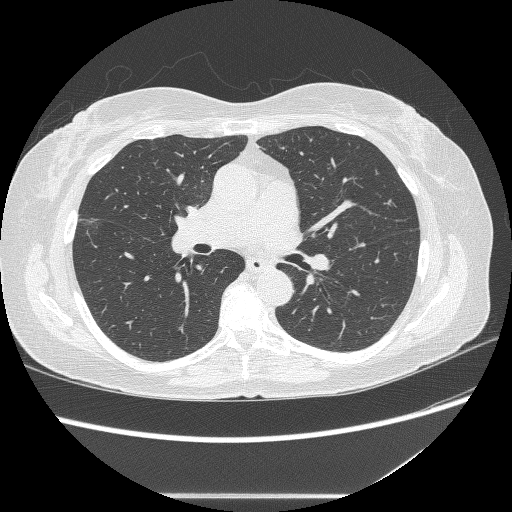
Chest CT, axial plane, 120 kVp, kernel BONE. Slice 145/236 from the bottom of the scan; thickness 1.25 mm; image width 360 mm.
Pulmonary nodule, outlined by all four readers, two of them on this slice. Box on this slice left=82, top=219, right=99, bottom=230, the union of the readers' outlines on this slice; longest diameter on this slice 10.5 mm on average over the two outlines (9.6–11.4 mm). Ratings, by the readers' most common answer with dissent counted, for the whole nodule: texture 1/5 (non-solid), all four readers agreeing; most readers (three of four) put margin at 1/5 (indistinct), others 4/5 (one); most readers (three of four) put sphericity at 4/5, others 5/5 (round) (one); calcification absent from all four readers; internal structure soft tissue from all four readers; subtlety split among the readers: 3/5 (two), 5/5 (two); most readers (three of four) put malignancy likelihood at 4/5, others 3/5 (one). Scale key (1–5): texture non-solid→solid, margin indistinct→circumscribed, sphericity linear→round, subtlety extremely subtle→obvious, malignancy likelihood highly unlikely→highly suspicious of cancer. Box edges are in pixels from the top-left corner of the image.